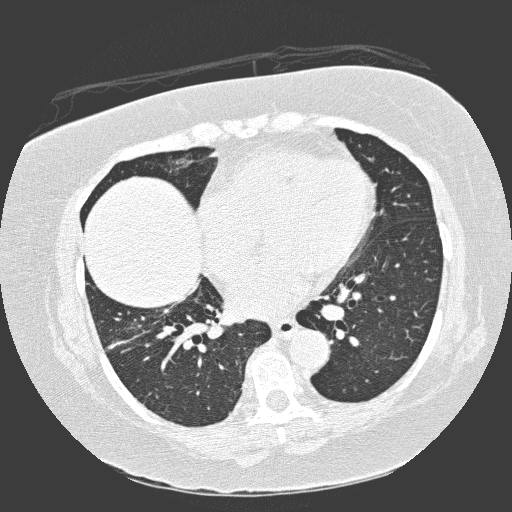
Slice 145/300 of a chest CT, counting up from the lowest; image width 335 mm, slice thickness 1.00 mm. This slice carries no reader outline of a nodule 3 mm or larger.
Tube voltage 120 kVp; convolution kernel D.